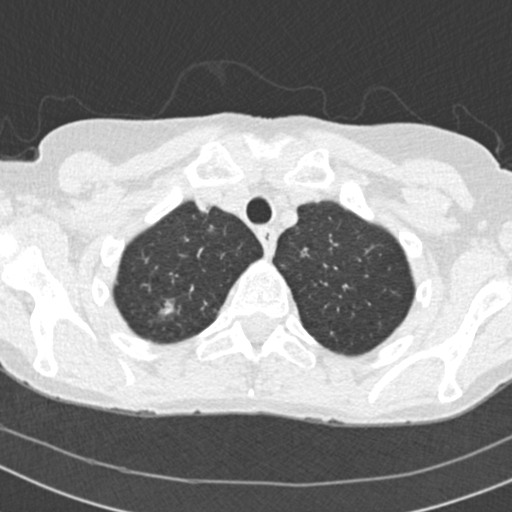
Axial slice 172 of 202 of a chest CT (slice 1 is the lowest), reconstructed with the B30f kernel at 120 kVp; 2.00 mm slice thickness and 290 mm image width.
Pulmonary nodule at left=156, top=298, right=175, bottom=321 (box = the union of the readers' outlines on this slice), outlined by all four readers; median longest diameter on this slice 12.9 mm (readers' outlines 10.7–14.5 mm). Median ratings and the readers' spread, for the whole nodule: median texture 4/5 (readers ranged 3/5 (part-solid) to 5/5 (solid)); margin 1.5/5 at the median of four readers, spread 1/5 (indistinct) to 3/5; median sphericity 3.5/5 (readers ranged 3/5 (ovoid) to 4/5); calcification absent from all four readers; internal structure soft tissue from all four readers; subtlety 4/5 at the median of four readers, spread 3–4; malignancy likelihood 3.5/5 at the median of four readers, spread 3–5. Scale key (1–5): texture non-solid→solid, margin indistinct→circumscribed, sphericity linear→round, subtlety extremely subtle→obvious, malignancy likelihood highly unlikely→highly suspicious of cancer. Box edges are in pixels from the top-left corner of the image.